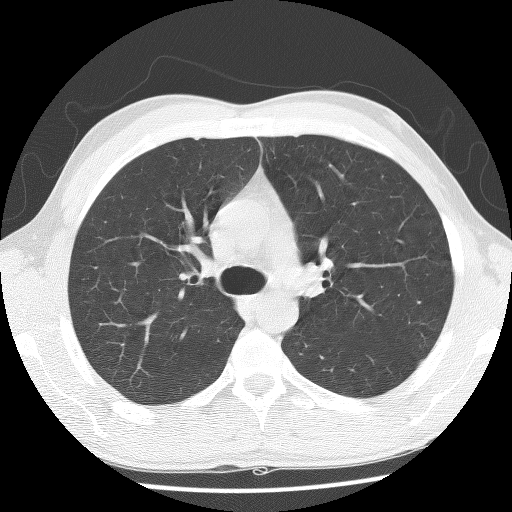
Axial chest CT slice 94 of 139 (counted from the lowest slice); tube voltage 140 kVp, convolution kernel BONE; slices 2.50 mm thick, image width 322 mm.
No nodule of 3 mm or larger was outlined by any of the four readers on this slice.